Axial chest CT slice 81 of 104 (counted from the lowest slice); tube voltage 130 kVp, convolution kernel B31s; slices 3.00 mm thick, image width 272 mm.
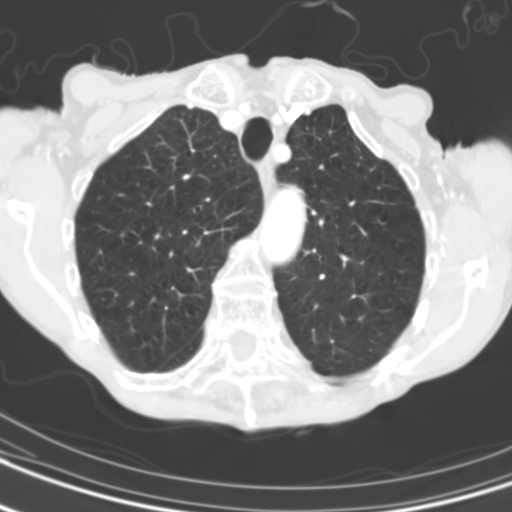
No nodule 3 mm or larger was outlined here by any reader.